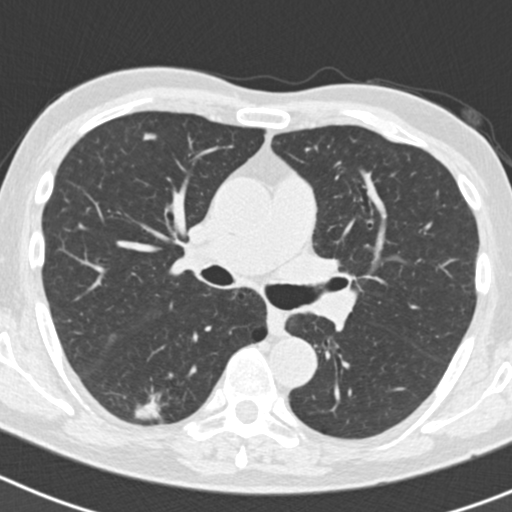
Chest CT, axial plane, 120 kVp, kernel B30f. Slice 115/186 from the bottom of the scan; thickness 2.00 mm; image width 300 mm.
Two pulmonary nodules are outlined on this slice; from the image's left to its right: (1) Pulmonary nodule outlined by three of the four readers; box left=132, top=393, right=161, bottom=420 (the union of the readers' outlines on this slice); longest diameter on this slice 19.0 mm on average over the three outlines (18.8–19.1 mm). The readers' prevailing ratings and who disagreed, for the whole nodule: most readers (two of three) put texture at 4/5, others 5/5 (solid) (one); margin 3/5 by two of three readers; the rest gave 4/5 (one); sphericity split among the readers: 2/5 (one), 3/5 (ovoid) (one), 4/5 (one); calcification absent, all three readers agreeing; internal structure soft tissue from all three readers; subtlety 5/5 by two of three readers; the rest gave 4/5 (one); most readers (two of three) put malignancy likelihood at 5/5, others 3/5 (one). (2) Pulmonary nodule at left=142, top=132, right=157, bottom=141 (box = the union of the readers' outlines on this slice), outlined by three of the four readers; the three outlines give a longest diameter on this slice between 9.1 and 9.3 mm. The readers' ratings, as ranges where they differ, for the whole nodule: texture from 4/5 to 5/5 (solid) across the three readers; margin from 4/5 to 5/5 (circumscribed) across the three readers; sphericity from 3/5 (ovoid) to 4/5 across the three readers; calcification absent from all three readers; internal structure soft tissue, all three readers agreeing; subtlety from 2/5 to 4/5 across the three readers; malignancy likelihood from 2/5 to 3/5 across the three readers. Scale key (1–5): texture non-solid→solid, margin indistinct→circumscribed, sphericity linear→round, subtlety extremely subtle→obvious, malignancy likelihood highly unlikely→highly suspicious of cancer. Box edges are in pixels from the top-left corner of the image.